Chest CT, axial plane, 120 kVp, kernel STANDARD. Slice 307/503 from the bottom of the scan; thickness 1.25 mm; image width 380 mm.
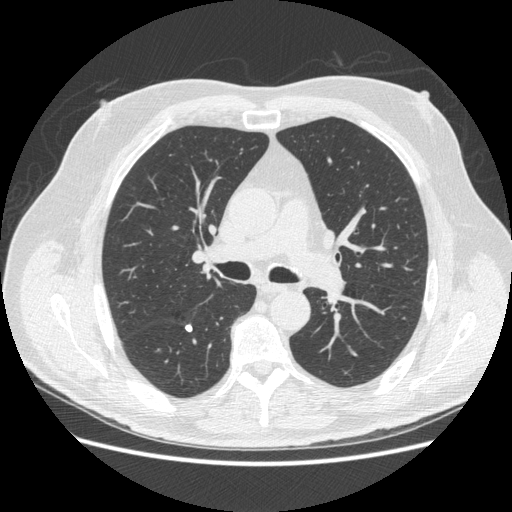
Pulmonary nodule at left=184, top=324, right=193, bottom=333 (box = the union of the readers' outlines on this slice), outlined by all four readers; longest diameter on this slice 6.4–7.6 mm across the four outlines. Ratings across the readers, for the whole nodule: texture 5/5 (solid) from all four readers; margin 5/5 (circumscribed) from all four readers; sphericity from 3/5 (ovoid) to 5/5 (round) across the four readers; calcification solid calcification from all four readers; internal structure soft tissue, all four readers agreeing; subtlety rated between 4 and 5 out of 5 by the four readers; malignancy likelihood 1/5 from all four readers. Scale key (1–5): texture non-solid→solid, margin indistinct→circumscribed, sphericity linear→round, subtlety extremely subtle→obvious, malignancy likelihood highly unlikely→highly suspicious of cancer. Box edges are in pixels from the top-left corner of the image.